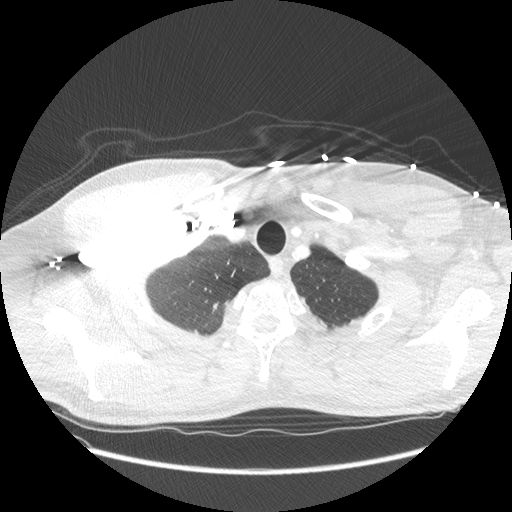
Axial chest CT slice 234 of 261 (counted from the lowest slice); tube voltage 120 kVp, convolution kernel STANDARD; slices 1.25 mm thick, image width 400 mm.
Pulmonary nodule outlined by all four readers; box left=212, top=301, right=218, bottom=312 (the union of the readers' outlines on this slice); median longest diameter on this slice 8.0 mm (readers' outlines 6.3–9.1 mm). Ratings, median across the readers with their spread, for the whole nodule: texture 5/5 (solid) from all four readers; median margin 4/5 (readers ranged 3/5 to 5/5 (circumscribed)); sphericity 3/5 (ovoid) at the median of four readers, spread 2/5 to 5/5 (round); calcification: absent (three), solid calcification (one); internal structure soft tissue, all four readers agreeing; median subtlety 4/5 (readers ranged 2–5); malignancy likelihood 2.5/5 at the median of four readers, spread 1–3. Scale key (1–5): texture non-solid→solid, margin indistinct→circumscribed, sphericity linear→round, subtlety extremely subtle→obvious, malignancy likelihood highly unlikely→highly suspicious of cancer. Box edges are in pixels from the top-left corner of the image.